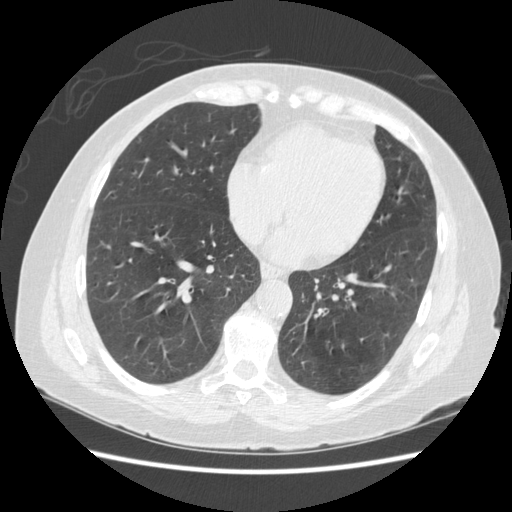
Axial chest CT slice 183 of 487 (counted from the lowest slice); tube voltage 120 kVp, convolution kernel STANDARD; slices 1.25 mm thick, image width 360 mm.
Pulmonary nodule, outlined by two of the four readers. Box on this slice left=135, top=137, right=141, bottom=143, the union of the readers' outlines on this slice; longest diameter on this slice 4.7 mm on average over the two outlines (4.7 mm). Ratings, by the readers' most common answer with dissent counted, for the whole nodule: texture split among the readers: 2/5 (one), 5/5 (solid) (one); margin split among the readers: 3/5 (one), 5/5 (circumscribed) (one); sphericity 4/5 from both readers; calcification absent from both readers; internal structure soft tissue from both readers; subtlety split among the readers: 2/5 (one), 4/5 (one); malignancy likelihood split among the readers: 2/5 (one), 3/5 (one). Scale key (1–5): texture non-solid→solid, margin indistinct→circumscribed, sphericity linear→round, subtlety extremely subtle→obvious, malignancy likelihood highly unlikely→highly suspicious of cancer. Box edges are in pixels from the top-left corner of the image.